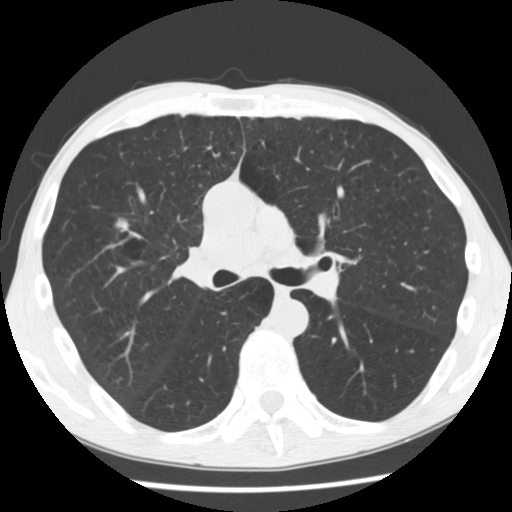
This is axial slice 169 of 292 (slice 1 is the lowest) of a chest CT; the image is 330 mm wide and the slice is 2.50 mm thick. Pulmonary nodule outlined three times (the source holds two more outlines, not used); box left=113, top=217, right=129, bottom=232 (the union of the readers' outlines on this slice); median longest diameter on this slice 9.8 mm (readers' outlines 8.3–10.7 mm). Ratings, median across the readers with their spread, for the whole nodule: texture 5/5 (solid) from all three readers; median margin 3/5 (readers ranged 2/5 to 4/5); sphericity 3/5 (ovoid) at the median of three readers, spread 2/5 to 4/5; calcification absent from all three readers; internal structure soft tissue from all three readers; subtlety 4/5 at the median of three readers, spread 4–5; median malignancy likelihood 5/5 (readers ranged 3–5). Scale key (1–5): texture non-solid→solid, margin indistinct→circumscribed, sphericity linear→round, subtlety extremely subtle→obvious, malignancy likelihood highly unlikely→highly suspicious of cancer. Box edges are in pixels from the top-left corner of the image.
Acquired at 120 kVp and reconstructed with the STANDARD kernel.